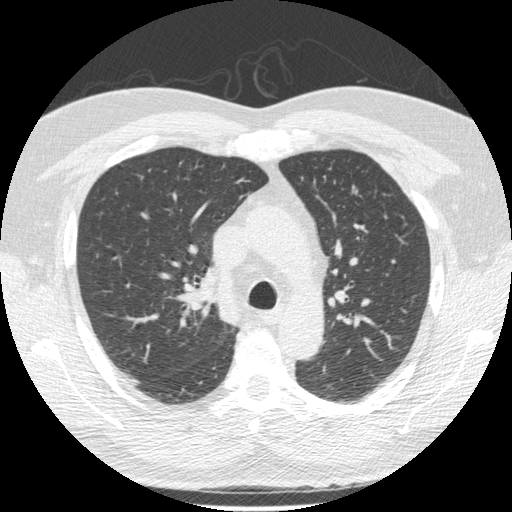
This is axial slice 387 of 557 (slice 1 is the lowest) of a chest CT; the image is 360 mm wide and the slice is 1.25 mm thick. Pulmonary nodule, outlined by one of the four readers. Box on this slice left=351, top=185, right=358, bottom=196, that reader's outline on this slice; longest diameter on this slice 8.5 mm. That reader's ratings, for the whole nodule: texture 1/5 (non-solid); margin 3/5; sphericity 3/5 (ovoid); calcification absent; internal structure soft tissue; subtlety 2/5; malignancy likelihood 3/5. Scale key (1–5): texture non-solid→solid, margin indistinct→circumscribed, sphericity linear→round, subtlety extremely subtle→obvious, malignancy likelihood highly unlikely→highly suspicious of cancer. Box edges are in pixels from the top-left corner of the image.
Tube voltage 120 kVp; convolution kernel STANDARD.